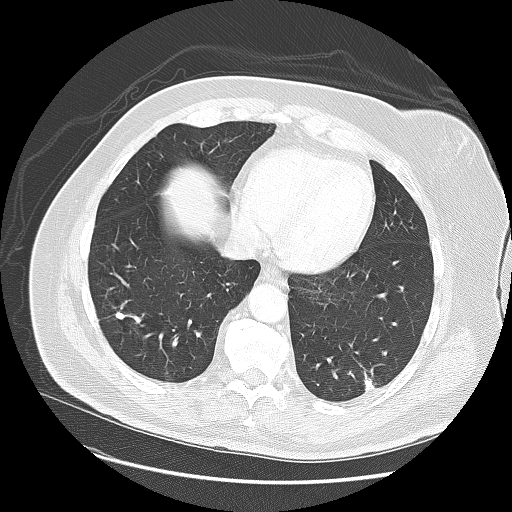
One axial slice (52 of 140, counting up from the lowest) of a chest CT acquired at 120 kVp with the LUNG kernel; the image is 400 mm wide and the slice is 2.50 mm thick.
Pulmonary nodule outlined by all four readers; box left=115, top=312, right=125, bottom=320 (the union of the readers' outlines on this slice); median longest diameter on this slice 7.2 mm (readers' outlines 6.7–8.4 mm). Median ratings and the readers' spread, for the whole nodule: texture 5/5 (solid) from all four readers; margin 5/5 (circumscribed) at the median of four readers, spread 4/5 to 5/5 (circumscribed); median sphericity 3.5/5 (readers ranged 3/5 (ovoid) to 5/5 (round)); calcification: solid calcification (three), absent (one); internal structure soft tissue, all four readers agreeing; subtlety 4/5 at the median of four readers, spread 4–5; median malignancy likelihood 1/5 (readers ranged 1–3). Scale key (1–5): texture non-solid→solid, margin indistinct→circumscribed, sphericity linear→round, subtlety extremely subtle→obvious, malignancy likelihood highly unlikely→highly suspicious of cancer. Box edges are in pixels from the top-left corner of the image.